Chest CT, axial plane, 120 kVp, kernel B. Slice 306/335 from the bottom of the scan; thickness 2.00 mm; image width 319 mm.
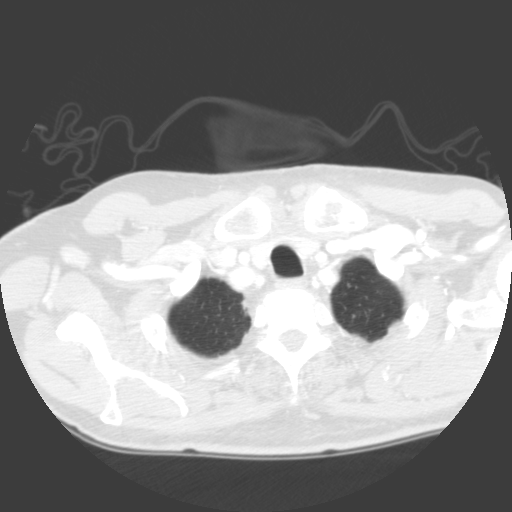
Pulmonary nodule, outlined by one of the four readers. Box on this slice left=241, top=302, right=247, bottom=311, that reader's outline on this slice; longest diameter on this slice 5.9 mm. That reader's ratings, for the whole nodule: texture 4/5; margin 3/5; sphericity 4/5; calcification absent; internal structure soft tissue; subtlety 2/5; malignancy likelihood 1/5. Scale key (1–5): texture non-solid→solid, margin indistinct→circumscribed, sphericity linear→round, subtlety extremely subtle→obvious, malignancy likelihood highly unlikely→highly suspicious of cancer. Box edges are in pixels from the top-left corner of the image.